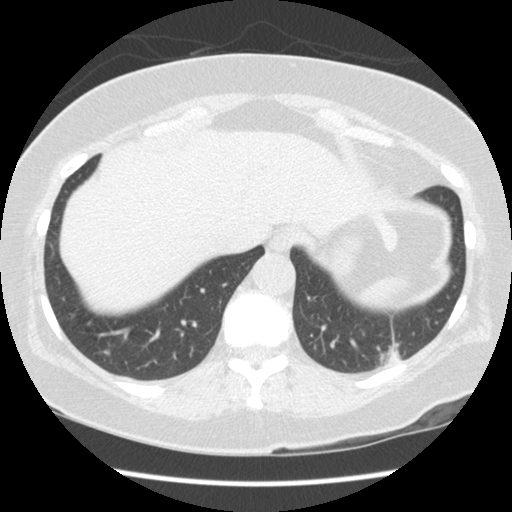
Slice 35/154 of a chest CT, counting up from the lowest; image width 330 mm, slice thickness 2.50 mm. Pulmonary nodule at left=380, top=344, right=400, bottom=367 (box = that reader's outline on this slice), outlined by one of the four readers; longest diameter on this slice 19.2 mm. Ratings by that reader, for the whole nodule: texture 3/5 (part-solid); margin 3/5; sphericity 4/5; calcification absent; internal structure soft tissue; subtlety 4/5; malignancy likelihood 1/5. Scale key (1–5): texture non-solid→solid, margin indistinct→circumscribed, sphericity linear→round, subtlety extremely subtle→obvious, malignancy likelihood highly unlikely→highly suspicious of cancer. Box edges are in pixels from the top-left corner of the image.
Scan settings: 120 kVp, STANDARD reconstruction kernel.